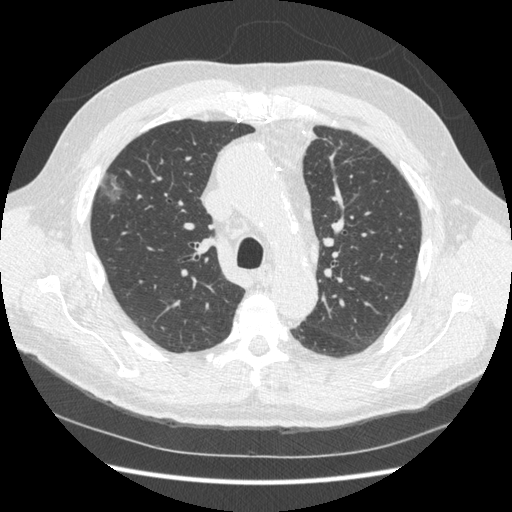
Axial chest CT slice 239 of 369 (counted from the lowest slice); tube voltage 120 kVp, convolution kernel STANDARD; slices 1.25 mm thick, image width 360 mm.
Pulmonary nodule at left=100, top=172, right=123, bottom=204 (box = that reader's outline on this slice), outlined by one of the four readers; longest diameter on this slice 23.2 mm. Ratings by that reader, for the whole nodule: texture 1/5 (non-solid); margin 1/5 (indistinct); sphericity 3/5 (ovoid); calcification absent; internal structure soft tissue; subtlety 3/5; malignancy likelihood 3/5. Scale key (1–5): texture non-solid→solid, margin indistinct→circumscribed, sphericity linear→round, subtlety extremely subtle→obvious, malignancy likelihood highly unlikely→highly suspicious of cancer. Box edges are in pixels from the top-left corner of the image.